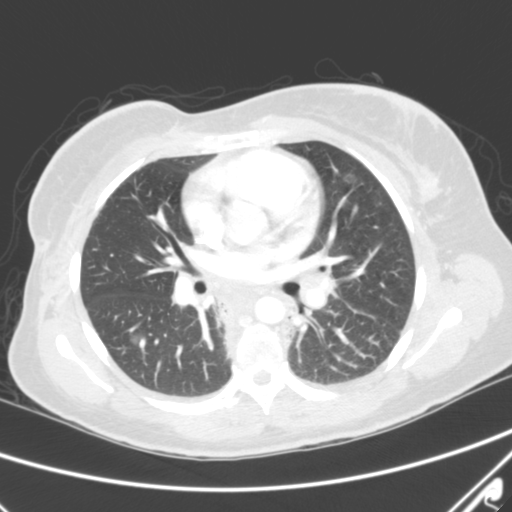
Axial slice 145 of 263 of a chest CT (slice 1 is the lowest), reconstructed with the B kernel at 120 kVp; 2.00 mm slice thickness and 340 mm image width.
Pulmonary nodule at left=130, top=333, right=144, bottom=346 (box = the union of the readers' outlines on this slice), outlined two times (the source holds three more outlines, not used); median longest diameter on this slice 9.4 mm (readers' outlines 8.4–10.4 mm). Ratings, median across the readers with their spread, for the whole nodule: median texture 2/5 (readers ranged 1/5 (non-solid) to 3/5 (part-solid)); median margin 2.5/5 (readers ranged 2/5 to 3/5); sphericity 3.5/5 at the median of two readers, spread 3/5 (ovoid) to 4/5; calcification absent, both readers agreeing; internal structure soft tissue, both readers agreeing; subtlety 3/5, both readers agreeing; malignancy likelihood 3/5 at the median of two readers, spread 2–4. Scale key (1–5): texture non-solid→solid, margin indistinct→circumscribed, sphericity linear→round, subtlety extremely subtle→obvious, malignancy likelihood highly unlikely→highly suspicious of cancer. Box edges are in pixels from the top-left corner of the image.